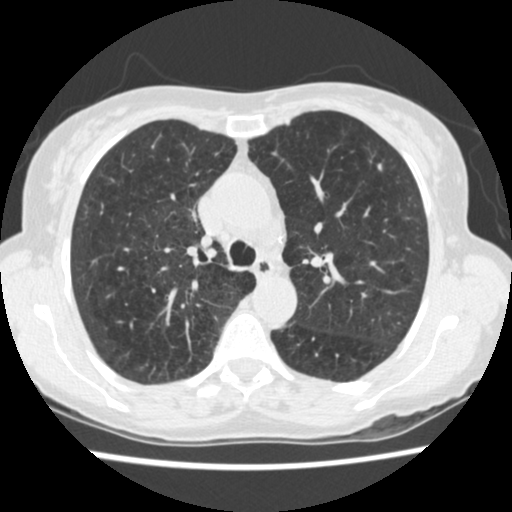
One axial slice (372 of 541, counting up from the lowest) of a chest CT acquired at 120 kVp with the STANDARD kernel; the image is 300 mm wide and the slice is 1.25 mm thick.
Pulmonary nodule outlined by all four readers; box left=376, top=163, right=383, bottom=172 (the union of the readers' outlines on this slice); the four outlines give a longest diameter on this slice between 4.5 and 6.3 mm. The readers' ratings, as ranges where they differ, for the whole nodule: texture from 4/5 to 5/5 (solid) across the four readers; margin from 4/5 to 5/5 (circumscribed) across the four readers; sphericity from 2/5 to 5/5 (round) across the four readers; calcification: absent (three), central calcification (one); internal structure soft tissue from all four readers; subtlety rated between 3 and 5 out of 5 by the four readers; malignancy likelihood rated between 1 and 4 out of 5 by the four readers. Scale key (1–5): texture non-solid→solid, margin indistinct→circumscribed, sphericity linear→round, subtlety extremely subtle→obvious, malignancy likelihood highly unlikely→highly suspicious of cancer. Box edges are in pixels from the top-left corner of the image.